Axial slice 416 of 474 of a chest CT (slice 1 is the lowest), reconstructed with the STANDARD kernel at 120 kVp; 1.25 mm slice thickness and 330 mm image width.
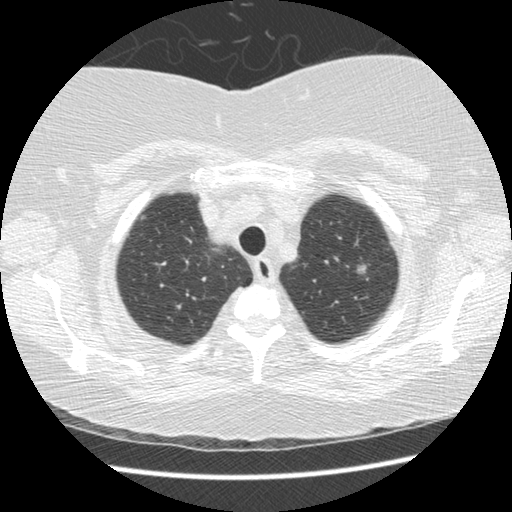
Pulmonary nodule outlined by three of the four readers; box left=355, top=263, right=367, bottom=276 (the union of the readers' outlines on this slice); longest diameter on this slice 8.5 mm on average over the three outlines (7.9–9.3 mm). The readers' prevailing ratings and who disagreed, for the whole nodule: texture split among the readers: 1/5 (non-solid) (one), 3/5 (part-solid) (one), 5/5 (solid) (one); margin split among the readers: 2/5 (one), 3/5 (one), 4/5 (one); sphericity 4/5 by two of three readers; the rest gave 5/5 (round) (one); calcification absent from all three readers; internal structure soft tissue from all three readers; subtlety 5/5 by two of three readers; the rest gave 4/5 (one); malignancy likelihood 4/5, all three readers agreeing. Scale key (1–5): texture non-solid→solid, margin indistinct→circumscribed, sphericity linear→round, subtlety extremely subtle→obvious, malignancy likelihood highly unlikely→highly suspicious of cancer. Box edges are in pixels from the top-left corner of the image.